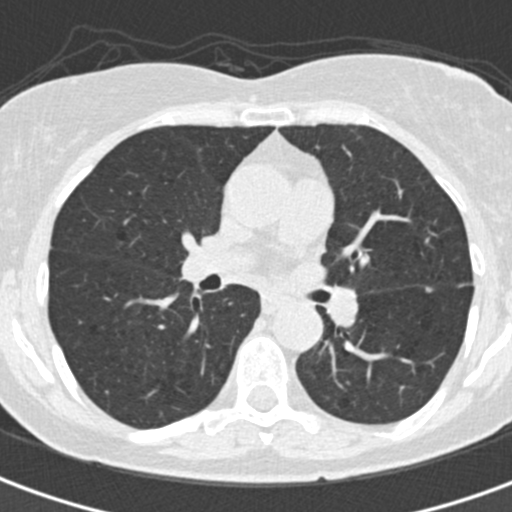
Chest CT, axial plane, 120 kVp, kernel B30f. Slice 115/193 from the bottom of the scan; thickness 2.00 mm; image width 280 mm.
Pulmonary nodule at left=425, top=286, right=434, bottom=293 (box = the union of the readers' outlines on this slice), outlined by two of the four readers; longest diameter on this slice 5.3 mm on average over the two outlines (4.9–5.6 mm). Ratings, by the readers' most common answer with dissent counted, for the whole nodule: texture 5/5 (solid) from both readers; margin 5/5 (circumscribed), both readers agreeing; sphericity split among the readers: 2/5 (one), 3/5 (ovoid) (one); calcification absent from both readers; internal structure soft tissue, both readers agreeing; subtlety split among the readers: 2/5 (one), 3/5 (one); malignancy likelihood split among the readers: 2/5 (one), 3/5 (one). Scale key (1–5): texture non-solid→solid, margin indistinct→circumscribed, sphericity linear→round, subtlety extremely subtle→obvious, malignancy likelihood highly unlikely→highly suspicious of cancer. Box edges are in pixels from the top-left corner of the image.